Axial chest CT slice 77 of 150 (counted from the lowest slice); tube voltage 120 kVp, convolution kernel LUNG; slices 2.50 mm thick, image width 400 mm.
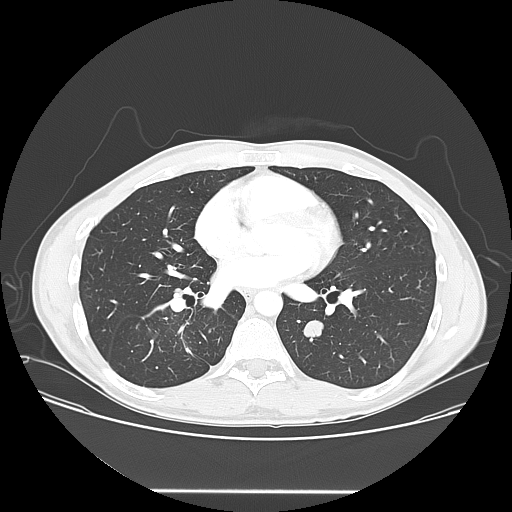
Pulmonary nodule at left=302, top=320, right=324, bottom=338 (box = the union of the readers' outlines on this slice), outlined by all four readers; median longest diameter on this slice 17.7 mm (readers' outlines 17.3–18.3 mm). Median ratings and the readers' spread, for the whole nodule: texture 5/5 (solid) at the median of four readers, spread 4/5 to 5/5 (solid); margin 4.5/5 at the median of four readers, spread 4/5 to 5/5 (circumscribed); sphericity 4/5 at the median of four readers, spread 3/5 (ovoid) to 5/5 (round); calcification absent from all four readers; internal structure soft tissue from all four readers; median subtlety 5/5 (readers ranged 3–5); median malignancy likelihood 3.5/5 (readers ranged 2–5). Scale key (1–5): texture non-solid→solid, margin indistinct→circumscribed, sphericity linear→round, subtlety extremely subtle→obvious, malignancy likelihood highly unlikely→highly suspicious of cancer. Box edges are in pixels from the top-left corner of the image.